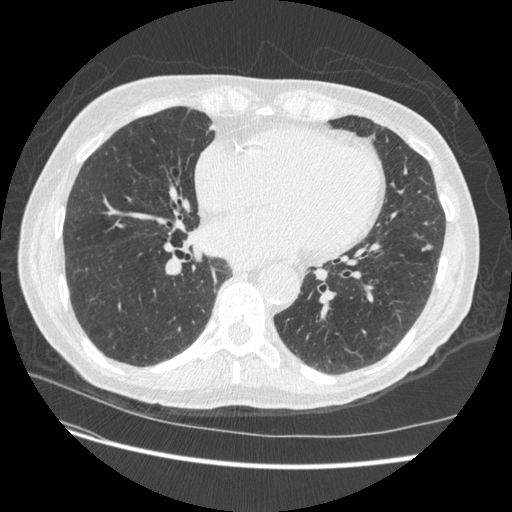
Axial chest CT slice 196 of 509 (counted from the lowest slice); 1.25 mm thick, image width 360 mm. Pulmonary nodule outlined by three of the four readers; box left=421, top=243, right=433, bottom=252 (the union of the readers' outlines on this slice); the three outlines give a longest diameter on this slice between 6.3 and 8.9 mm. Ratings across the readers, for the whole nodule: texture 5/5 (solid), all three readers agreeing; margin 4/5 from all three readers; sphericity from 3/5 (ovoid) to 4/5 across the three readers; calcification absent, all three readers agreeing; internal structure soft tissue from all three readers; subtlety from 4/5 to 5/5 across the three readers; malignancy likelihood 2–5/5 (the readers disagree). Scale key (1–5): texture non-solid→solid, margin indistinct→circumscribed, sphericity linear→round, subtlety extremely subtle→obvious, malignancy likelihood highly unlikely→highly suspicious of cancer. Box edges are in pixels from the top-left corner of the image.
Acquired at 120 kVp and reconstructed with the STANDARD kernel.